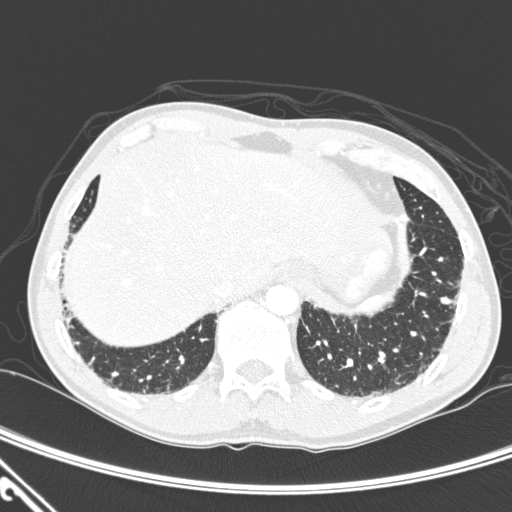
This is axial slice 48 of 276 (slice 1 is the lowest) of a chest CT; the image is 327 mm wide and the slice is 1.00 mm thick. Pulmonary nodule at left=440, top=296, right=452, bottom=305 (box = the union of the readers' outlines on this slice), outlined by two of the four readers; longest diameter on this slice 8.1 mm across the two outlines. The readers' ratings, as ranges where they differ, for the whole nodule: texture 5/5 (solid) from both readers; margin from 2/5 to 3/5 across the two readers; sphericity from 2/5 to 4/5 across the two readers; calcification absent from both readers; internal structure soft tissue from both readers; subtlety from 3/5 to 5/5 across the two readers; malignancy likelihood 3/5, both readers agreeing. Scale key (1–5): texture non-solid→solid, margin indistinct→circumscribed, sphericity linear→round, subtlety extremely subtle→obvious, malignancy likelihood highly unlikely→highly suspicious of cancer. Box edges are in pixels from the top-left corner of the image.
Acquired at 120 kVp and reconstructed with the D kernel.